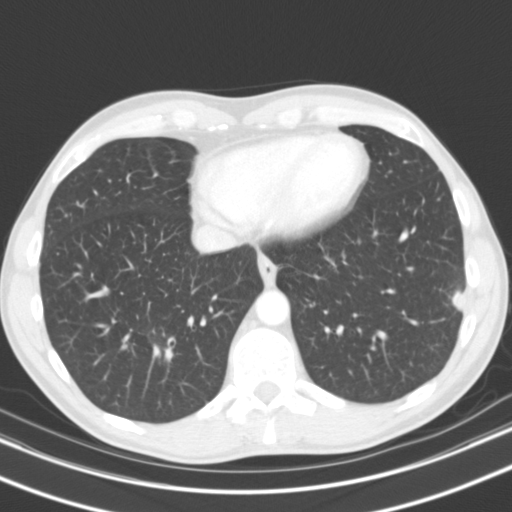
Axial slice 38 of 119 of a chest CT (slice 1 is the lowest), reconstructed with the B31s kernel at 130 kVp; 3.00 mm slice thickness and 333 mm image width.
Pulmonary nodule outlined by all four readers; box left=452, top=290, right=466, bottom=311 (the union of the readers' outlines on this slice); longest diameter on this slice 12.6 mm on average over the four outlines (11.9–14.4 mm). The readers' prevailing ratings and who disagreed, for the whole nodule: texture split among the readers: 4/5 (two), 5/5 (solid) (two); most readers (three of four) put margin at 4/5, others 2/5 (one); sphericity 3/5 (ovoid) by two of four readers; the rest gave 4/5 (one), 5/5 (round) (one); calcification absent, all four readers agreeing; internal structure soft tissue from all four readers; subtlety 5/5 by three of four readers; the rest gave 4/5 (one); malignancy likelihood split among the readers: 2/5 (one), 3/5 (one), 4/5 (one), 5/5 (one). Scale key (1–5): texture non-solid→solid, margin indistinct→circumscribed, sphericity linear→round, subtlety extremely subtle→obvious, malignancy likelihood highly unlikely→highly suspicious of cancer. Box edges are in pixels from the top-left corner of the image.